Axial slice 155 of 177 of a chest CT (slice 1 is the lowest), reconstructed with the B30f kernel at 120 kVp; 2.00 mm slice thickness and 329 mm image width.
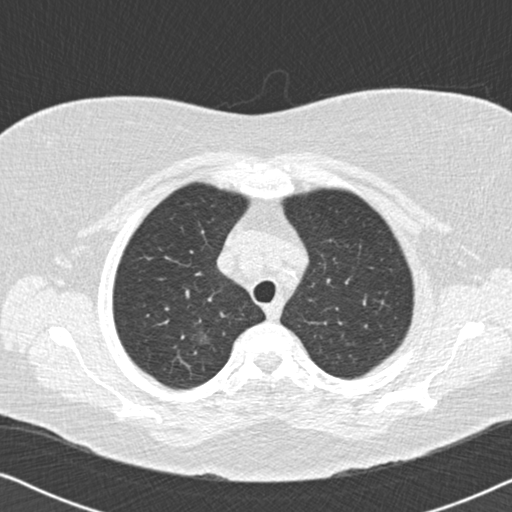
Pulmonary nodule, outlined by two of the four readers. Box on this slice left=197, top=328, right=210, bottom=344, the union of the readers' outlines on this slice; longest diameter on this slice 11.2 mm on average over the two outlines (11.2 mm). The readers' prevailing ratings and who disagreed, for the whole nodule: texture 1/5 (non-solid), both readers agreeing; margin 1/5 (indistinct) from both readers; sphericity split among the readers: 2/5 (one), 3/5 (ovoid) (one); calcification absent, both readers agreeing; internal structure soft tissue from both readers; subtlety split among the readers: 1/5 (one), 2/5 (one); malignancy likelihood 3/5, both readers agreeing. Scale key (1–5): texture non-solid→solid, margin indistinct→circumscribed, sphericity linear→round, subtlety extremely subtle→obvious, malignancy likelihood highly unlikely→highly suspicious of cancer. Box edges are in pixels from the top-left corner of the image.